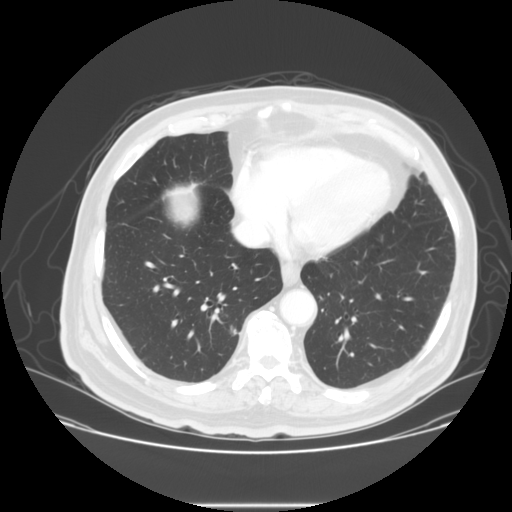
Axial chest CT slice 55 of 133 (counted from the lowest slice); tube voltage 140 kVp, convolution kernel STANDARD; slices 2.50 mm thick, image width 400 mm.
Pulmonary nodule outlined by two of the four readers; box left=231, top=330, right=237, bottom=335 (the union of the readers' outlines on this slice); longest diameter on this slice 4.6 mm on average over the two outlines (4.2–5.0 mm). Ratings, by the readers' most common answer with dissent counted, for the whole nodule: texture 5/5 (solid), both readers agreeing; margin split among the readers: 2/5 (one), 5/5 (circumscribed) (one); sphericity split among the readers: 2/5 (one), 5/5 (round) (one); calcification absent from both readers; internal structure soft tissue, both readers agreeing; subtlety 3/5 from both readers; malignancy likelihood 2/5, both readers agreeing. Scale key (1–5): texture non-solid→solid, margin indistinct→circumscribed, sphericity linear→round, subtlety extremely subtle→obvious, malignancy likelihood highly unlikely→highly suspicious of cancer. Box edges are in pixels from the top-left corner of the image.